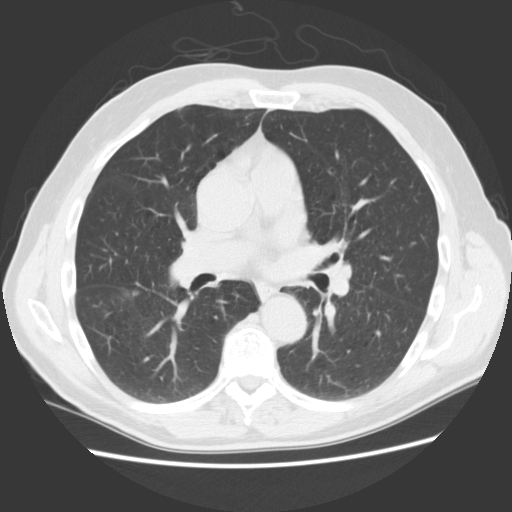
Axial chest CT slice 87 of 157 (counted from the lowest slice); 2.50 mm thick, image width 360 mm. Pulmonary nodule at left=132, top=290, right=140, bottom=298 (box = the union of the readers' outlines on this slice), outlined by all four readers, three of them on this slice; median longest diameter on this slice 4.5 mm (readers' outlines 1.0–6.6 mm). Ratings, median across the readers with their spread, for the whole nodule: texture 5/5 (solid), all four readers agreeing; margin 4.5/5 at the median of four readers, spread 4/5 to 5/5 (circumscribed); median sphericity 4/5 (readers ranged 3/5 (ovoid) to 4/5); calcification absent from all four readers; internal structure soft tissue from all four readers; subtlety 4.5/5 at the median of four readers, spread 2–5; malignancy likelihood 2.5/5 at the median of four readers, spread 1–3. Scale key (1–5): texture non-solid→solid, margin indistinct→circumscribed, sphericity linear→round, subtlety extremely subtle→obvious, malignancy likelihood highly unlikely→highly suspicious of cancer. Box edges are in pixels from the top-left corner of the image.
Tube voltage 120 kVp; convolution kernel STANDARD.